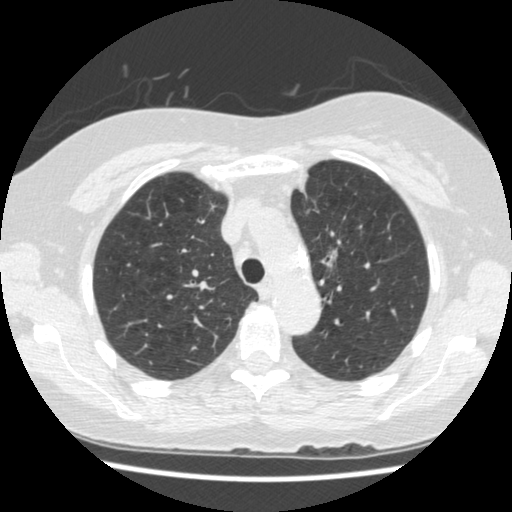
Axial chest CT slice 348 of 474 (counted from the lowest slice); tube voltage 120 kVp, convolution kernel STANDARD; slices 1.25 mm thick, image width 320 mm.
Pulmonary nodule, outlined by one of the four readers. Box on this slice left=320, top=249, right=337, bottom=270, that reader's outline on this slice; longest diameter on this slice 13.7 mm. That reader's ratings, for the whole nodule: texture 1/5 (non-solid); margin 2/5; sphericity 3/5 (ovoid); calcification absent; internal structure soft tissue; subtlety 3/5; malignancy likelihood 2/5. Scale key (1–5): texture non-solid→solid, margin indistinct→circumscribed, sphericity linear→round, subtlety extremely subtle→obvious, malignancy likelihood highly unlikely→highly suspicious of cancer. Box edges are in pixels from the top-left corner of the image.